Axial slice 220 of 258 of a chest CT (slice 1 is the lowest), reconstructed with the STANDARD kernel at 120 kVp; 1.25 mm slice thickness and 440 mm image width.
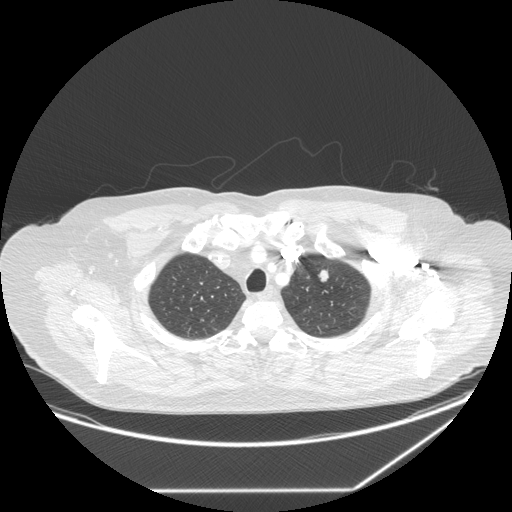
Pulmonary nodule, outlined by all four readers. Box on this slice left=317, top=269, right=329, bottom=282, the union of the readers' outlines on this slice; median longest diameter on this slice 11.4 mm (readers' outlines 9.3–12.7 mm). Ratings, median across the readers with their spread, for the whole nodule: texture 5/5 (solid) from all four readers; median margin 4.5/5 (readers ranged 4/5 to 5/5 (circumscribed)); sphericity 3.5/5 at the median of four readers, spread 3/5 (ovoid) to 5/5 (round); calcification absent from all four readers; internal structure soft tissue, all four readers agreeing; subtlety 5/5 at the median of four readers, spread 4–5; malignancy likelihood 3.5/5 at the median of four readers, spread 3–4. Scale key (1–5): texture non-solid→solid, margin indistinct→circumscribed, sphericity linear→round, subtlety extremely subtle→obvious, malignancy likelihood highly unlikely→highly suspicious of cancer. Box edges are in pixels from the top-left corner of the image.